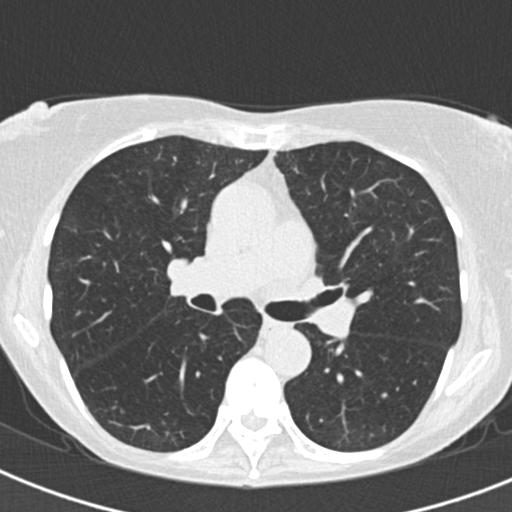
This is axial slice 112 of 192 (slice 1 is the lowest) of a chest CT; the image is 290 mm wide and the slice is 2.00 mm thick. Pulmonary nodule, outlined by three of the four readers. Box on this slice left=380, top=392, right=388, bottom=399, the union of the readers' outlines on this slice; the three outlines give a longest diameter on this slice between 4.1 and 5.2 mm. The readers' ratings, as ranges where they differ, for the whole nodule: texture 5/5 (solid) from all three readers; margin from 4/5 to 5/5 (circumscribed) across the three readers; sphericity from 3/5 (ovoid) to 5/5 (round) across the three readers; calcification absent from all three readers; internal structure soft tissue, all three readers agreeing; subtlety rated between 2 and 4 out of 5 by the three readers; malignancy likelihood 3/5 from all three readers. Scale key (1–5): texture non-solid→solid, margin indistinct→circumscribed, sphericity linear→round, subtlety extremely subtle→obvious, malignancy likelihood highly unlikely→highly suspicious of cancer. Box edges are in pixels from the top-left corner of the image.
Tube voltage 120 kVp; convolution kernel B30f.